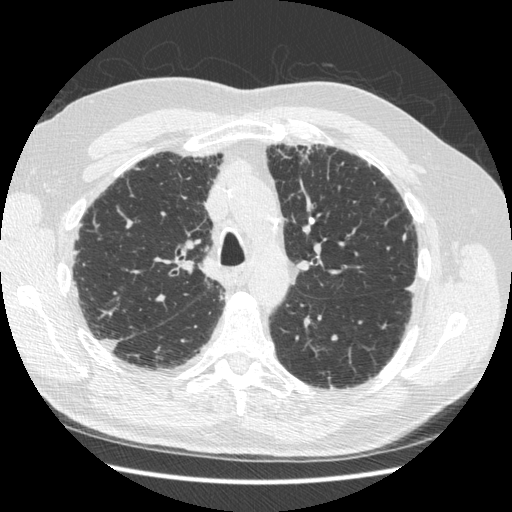
One axial slice (350 of 497, counting up from the lowest) of a chest CT acquired at 120 kVp with the STANDARD kernel; the image is 360 mm wide and the slice is 1.25 mm thick.
Pulmonary nodule outlined by all four readers, one of them on this slice; box left=300, top=153, right=307, bottom=163 (the one reader's outline on this slice); longest diameter on this slice 7.6 mm. Ratings across the readers, for the whole nodule: texture 5/5 (solid), all four readers agreeing; margin from 3/5 to 5/5 (circumscribed) across the four readers; sphericity from 2/5 to 5/5 (round) across the four readers; calcification solid calcification from all four readers; internal structure soft tissue, all four readers agreeing; subtlety 5/5 from all four readers; malignancy likelihood 1/5 from all four readers. Scale key (1–5): texture non-solid→solid, margin indistinct→circumscribed, sphericity linear→round, subtlety extremely subtle→obvious, malignancy likelihood highly unlikely→highly suspicious of cancer. Box edges are in pixels from the top-left corner of the image.